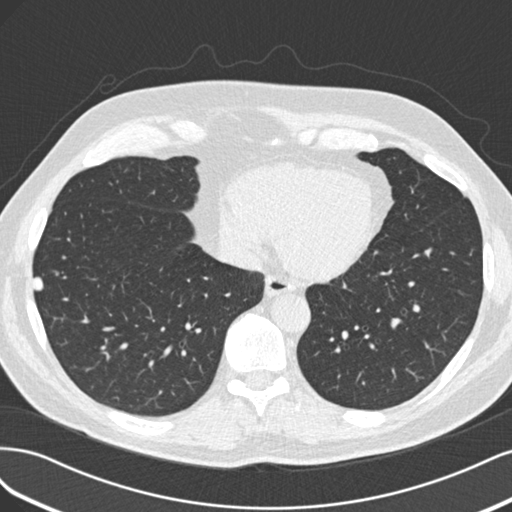
Axial chest CT slice 65 of 193 (counted from the lowest slice); tube voltage 120 kVp, convolution kernel B30f; slices 2.00 mm thick, image width 360 mm.
Pulmonary nodule at left=32, top=276, right=44, bottom=292 (box = the union of the readers' outlines on this slice), outlined by three of the four readers; the three outlines give a longest diameter on this slice between 10.1 and 12.3 mm. The readers' ratings, as ranges where they differ, for the whole nodule: texture from 4/5 to 5/5 (solid) across the three readers; margin from 4/5 to 5/5 (circumscribed) across the three readers; sphericity from 4/5 to 5/5 (round) across the three readers; calcification: absent (two), central calcification (one); internal structure soft tissue, all three readers agreeing; subtlety from 4/5 to 5/5 across the three readers; malignancy likelihood from 1/5 to 4/5 across the three readers. Scale key (1–5): texture non-solid→solid, margin indistinct→circumscribed, sphericity linear→round, subtlety extremely subtle→obvious, malignancy likelihood highly unlikely→highly suspicious of cancer. Box edges are in pixels from the top-left corner of the image.